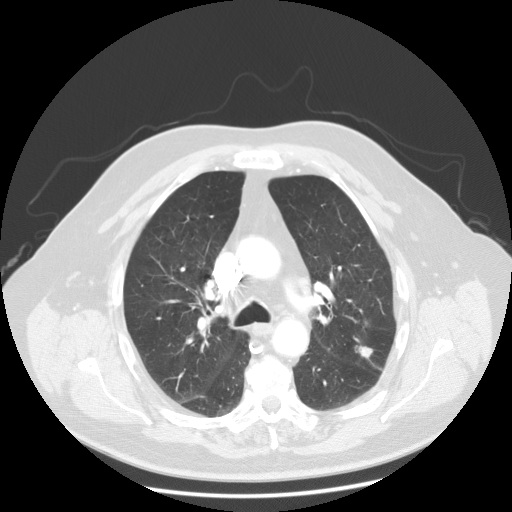
Chest CT, axial plane, 120 kVp, kernel STANDARD. Slice 87/133 from the bottom of the scan; thickness 2.50 mm; image width 420 mm.
Two pulmonary nodules on this slice, listed from the image's left to its right. (1) Pulmonary nodule outlined by all four readers; box left=354, top=345, right=373, bottom=358 (the union of the readers' outlines on this slice); longest diameter on this slice 13.2 mm on average over the four outlines (11.4–16.3 mm). Ratings, by the readers' most common answer with dissent counted, for the whole nodule: most readers (three of four) put texture at 5/5 (solid), others 4/5 (one); margin split among the readers: 4/5 (two), 5/5 (circumscribed) (two); sphericity split among the readers: 3/5 (ovoid) (two), 5/5 (round) (two); calcification absent from all four readers; internal structure soft tissue, all four readers agreeing; subtlety 5/5 by two of four readers; the rest gave 3/5 (one), 4/5 (one); malignancy likelihood 4/5 by two of four readers; the rest gave 2/5 (one), 5/5 (one). (2) Pulmonary nodule outlined by all four readers, one of them on this slice; box left=364, top=321, right=369, bottom=326 (the one reader's outline on this slice); longest diameter on this slice 4.8 mm. The readers' ratings, as ranges where they differ, for the whole nodule: texture 5/5 (solid) from all four readers; margin from 4/5 to 5/5 (circumscribed) across the four readers; sphericity from 3/5 (ovoid) to 5/5 (round) across the four readers; calcification absent, all four readers agreeing; internal structure soft tissue from all four readers; subtlety from 3/5 to 5/5 across the four readers; malignancy likelihood from 2/5 to 5/5 across the four readers. Scale key (1–5): texture non-solid→solid, margin indistinct→circumscribed, sphericity linear→round, subtlety extremely subtle→obvious, malignancy likelihood highly unlikely→highly suspicious of cancer. Box edges are in pixels from the top-left corner of the image.